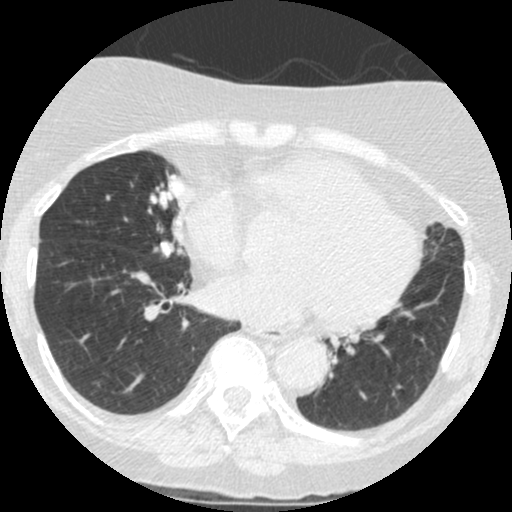
Axial chest CT slice 159 of 426 (counted from the lowest slice); 1.25 mm thick, image width 280 mm. Two pulmonary nodules are outlined on this slice; from the image's left to its right: (1) Pulmonary nodule outlined by one of the four readers; box left=159, top=241, right=175, bottom=258 (that reader's outline on this slice); longest diameter on this slice 9.9 mm. That reader's ratings, for the whole nodule: texture 5/5 (solid); margin 4/5; sphericity 4/5; calcification non-central calcification; internal structure soft tissue; subtlety 4/5; malignancy likelihood 2/5. (2) Pulmonary nodule at left=168, top=174, right=187, bottom=198 (box = the union of the readers' outlines on this slice), outlined by all four readers, three of them on this slice; median longest diameter on this slice 14.7 mm (readers' outlines 9.3–14.7 mm). Median ratings and the readers' spread, for the whole nodule: median texture 5/5 (solid) (readers ranged 4/5 to 5/5 (solid)); margin 3.5/5 at the median of four readers, spread 2/5 to 5/5 (circumscribed); sphericity 4/5 at the median of four readers, spread 3/5 (ovoid) to 5/5 (round); calcification: absent (three), non-central calcification (one); internal structure soft tissue from all four readers; subtlety 4.5/5 at the median of four readers, spread 3–5; median malignancy likelihood 3.5/5 (readers ranged 2–4). Scale key (1–5): texture non-solid→solid, margin indistinct→circumscribed, sphericity linear→round, subtlety extremely subtle→obvious, malignancy likelihood highly unlikely→highly suspicious of cancer. Box edges are in pixels from the top-left corner of the image.
Acquired at 120 kVp and reconstructed with the STANDARD kernel.